Axial chest CT slice 115 of 305 (counted from the lowest slice); tube voltage 140 kVp, convolution kernel B; slices 2.00 mm thick, image width 427 mm.
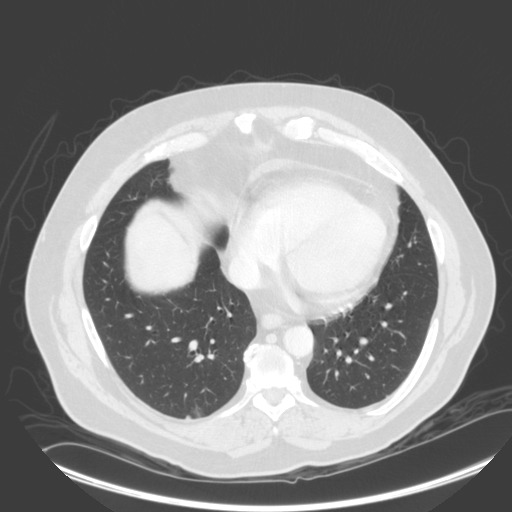
Pulmonary nodule at left=185, top=414, right=191, bottom=419 (box = the union of the readers' outlines on this slice), outlined by three of the four readers; longest diameter on this slice 4.9–5.1 mm across the three outlines. The readers' ratings, as ranges where they differ, for the whole nodule: texture 5/5 (solid), all three readers agreeing; margin from 4/5 to 5/5 (circumscribed) across the three readers; sphericity 4/5, all three readers agreeing; calcification absent, all three readers agreeing; internal structure soft tissue from all three readers; subtlety rated between 4 and 5 out of 5 by the three readers; malignancy likelihood 2–3/5 (the readers disagree). Scale key (1–5): texture non-solid→solid, margin indistinct→circumscribed, sphericity linear→round, subtlety extremely subtle→obvious, malignancy likelihood highly unlikely→highly suspicious of cancer. Box edges are in pixels from the top-left corner of the image.